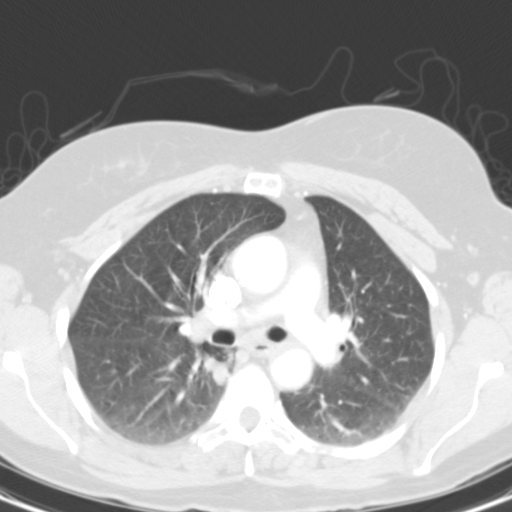
This is axial slice 65 of 94 (slice 1 is the lowest) of a chest CT; the image is 292 mm wide and the slice is 3.00 mm thick. Pulmonary nodule at left=203, top=351, right=234, bottom=386 (box = the union of the readers' outlines on this slice), outlined by all four readers; longest diameter on this slice 20.3 mm on average over the four outlines (18.4–22.5 mm). The readers' prevailing ratings and who disagreed, for the whole nodule: most readers (three of four) put texture at 5/5 (solid), others 4/5 (one); margin 4/5 by three of four readers; the rest gave 5/5 (circumscribed) (one); most readers (three of four) put sphericity at 4/5, others 5/5 (round) (one); calcification absent, all four readers agreeing; internal structure soft tissue, all four readers agreeing; subtlety 5/5 from all four readers; malignancy likelihood 5/5 by two of four readers; the rest gave 2/5 (one), 3/5 (one). Scale key (1–5): texture non-solid→solid, margin indistinct→circumscribed, sphericity linear→round, subtlety extremely subtle→obvious, malignancy likelihood highly unlikely→highly suspicious of cancer. Box edges are in pixels from the top-left corner of the image.
Acquired at 130 kVp and reconstructed with the B31s kernel.